One axial slice (225 of 274, counting up from the lowest) of a chest CT acquired at 140 kVp with the BONE kernel; the image is 315 mm wide and the slice is 1.25 mm thick.
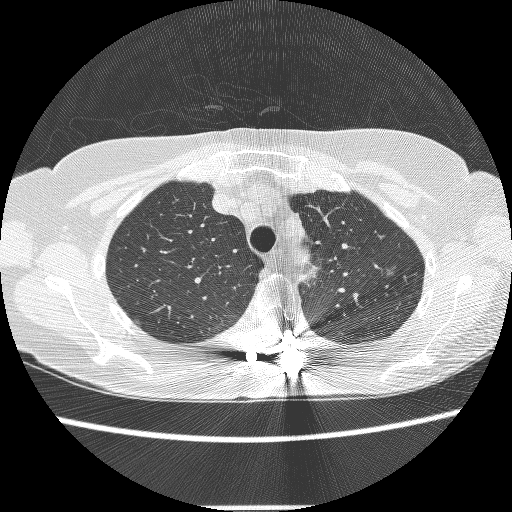
Pulmonary nodule, outlined by three of the four readers. Box on this slice left=387, top=267, right=395, bottom=276, the union of the readers' outlines on this slice; median longest diameter on this slice 5.8 mm (readers' outlines 4.8–6.5 mm). Median ratings and the readers' spread, for the whole nodule: median texture 3/5 (part-solid) (readers ranged 1/5 (non-solid) to 5/5 (solid)); median margin 2/5 (readers ranged 1/5 (indistinct) to 5/5 (circumscribed)); sphericity 4/5 from all three readers; calcification absent, all three readers agreeing; internal structure soft tissue, all three readers agreeing; subtlety 2/5 at the median of three readers, spread 1–5; malignancy likelihood 3/5 at the median of three readers, spread 2–4. Scale key (1–5): texture non-solid→solid, margin indistinct→circumscribed, sphericity linear→round, subtlety extremely subtle→obvious, malignancy likelihood highly unlikely→highly suspicious of cancer. Box edges are in pixels from the top-left corner of the image.